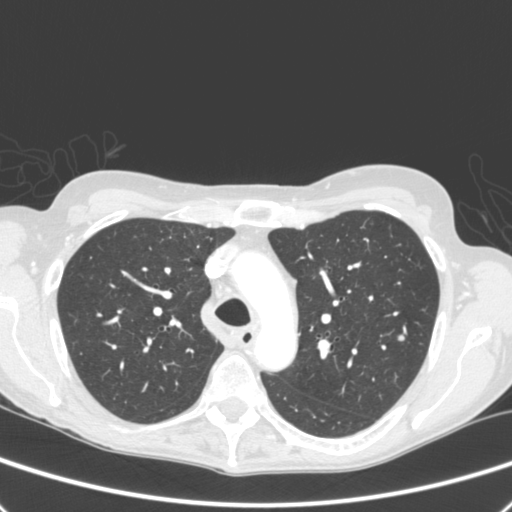
Axial chest CT slice 268 of 392 (counted from the lowest slice); tube voltage 120 kVp, convolution kernel C; slices 1.50 mm thick, image width 327 mm.
Pulmonary nodule, outlined by all four readers. Box on this slice left=398, top=334, right=405, bottom=342, the union of the readers' outlines on this slice; longest diameter on this slice 4.8 mm on average over the four outlines (4.1–5.5 mm). Ratings, by the readers' most common answer with dissent counted, for the whole nodule: texture 5/5 (solid) from all four readers; margin split among the readers: 4/5 (two), 5/5 (circumscribed) (two); sphericity split among the readers: 4/5 (two), 5/5 (round) (two); calcification absent, all four readers agreeing; internal structure soft tissue from all four readers; subtlety 5/5 by two of four readers; the rest gave 2/5 (one), 4/5 (one); malignancy likelihood split among the readers: 2/5 (two), 4/5 (two). Scale key (1–5): texture non-solid→solid, margin indistinct→circumscribed, sphericity linear→round, subtlety extremely subtle→obvious, malignancy likelihood highly unlikely→highly suspicious of cancer. Box edges are in pixels from the top-left corner of the image.